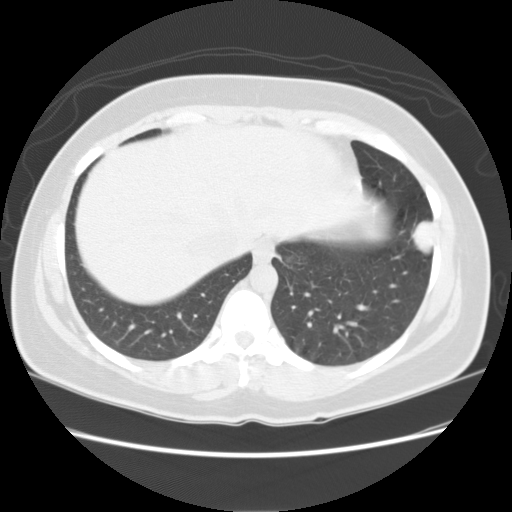
Axial slice 48 of 127 of a chest CT (slice 1 is the lowest), reconstructed with the STANDARD kernel at 120 kVp; 2.50 mm slice thickness and 360 mm image width.
Pulmonary nodule, outlined by all four readers. Box on this slice left=411, top=220, right=434, bottom=257, the union of the readers' outlines on this slice; the four outlines give a longest diameter on this slice between 22.5 and 25.8 mm. Ratings across the readers, for the whole nodule: texture 5/5 (solid), all four readers agreeing; margin from 4/5 to 5/5 (circumscribed) across the four readers; sphericity from 3/5 (ovoid) to 5/5 (round) across the four readers; calcification absent from all four readers; internal structure soft tissue, all four readers agreeing; subtlety 5/5, all four readers agreeing; malignancy likelihood from 3/5 to 5/5 across the four readers. Scale key (1–5): texture non-solid→solid, margin indistinct→circumscribed, sphericity linear→round, subtlety extremely subtle→obvious, malignancy likelihood highly unlikely→highly suspicious of cancer. Box edges are in pixels from the top-left corner of the image.